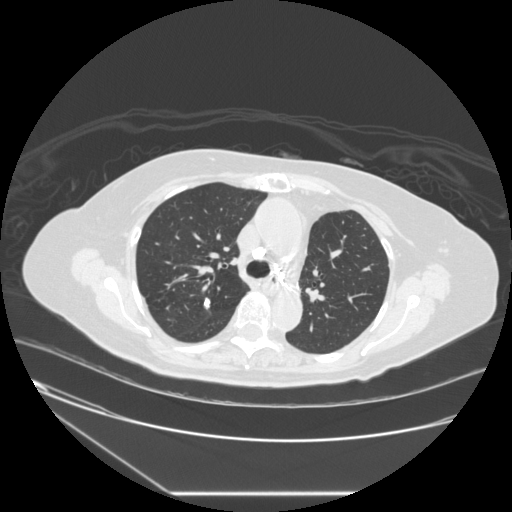
Slice 177/241 of a chest CT, counting up from the lowest; image width 396 mm, slice thickness 1.25 mm. Pulmonary nodule outlined three times (the source holds two more outlines, not used); box left=203, top=297, right=211, bottom=310 (the union of the readers' outlines on this slice); the three outlines give a longest diameter on this slice between 8.6 and 10.3 mm. The readers' ratings, as ranges where they differ, for the whole nodule: texture from 4/5 to 5/5 (solid) across the three readers; margin from 4/5 to 5/5 (circumscribed) across the three readers; sphericity from 3/5 (ovoid) to 4/5 across the three readers; calcification: non-central calcification (two), absent (one); internal structure soft tissue, all three readers agreeing; subtlety 5/5 from all three readers; malignancy likelihood from 2/5 to 3/5 across the three readers. Scale key (1–5): texture non-solid→solid, margin indistinct→circumscribed, sphericity linear→round, subtlety extremely subtle→obvious, malignancy likelihood highly unlikely→highly suspicious of cancer. Box edges are in pixels from the top-left corner of the image.
Tube voltage 120 kVp; convolution kernel STANDARD.